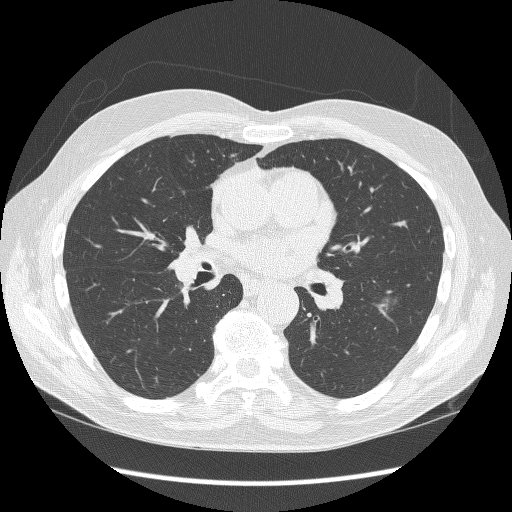
This is axial slice 177 of 298 (slice 1 is the lowest) of a chest CT; the image is 368 mm wide and the slice is 1.25 mm thick. Pulmonary nodule at left=382, top=295, right=399, bottom=311 (box = the union of the readers' outlines on this slice), outlined by two of the four readers; median longest diameter on this slice 13.2 mm (readers' outlines 11.9–14.6 mm). Ratings, median across the readers with their spread, for the whole nodule: texture 1/5 (non-solid), both readers agreeing; margin 3/5 at the median of two readers, spread 1/5 (indistinct) to 5/5 (circumscribed); sphericity 2.5/5 at the median of two readers, spread 2/5 to 3/5 (ovoid); calcification absent from both readers; internal structure soft tissue, both readers agreeing; subtlety 3.5/5 at the median of two readers, spread 3–4; median malignancy likelihood 3.5/5 (readers ranged 3–4). Scale key (1–5): texture non-solid→solid, margin indistinct→circumscribed, sphericity linear→round, subtlety extremely subtle→obvious, malignancy likelihood highly unlikely→highly suspicious of cancer. Box edges are in pixels from the top-left corner of the image.
Tube voltage 120 kVp; convolution kernel BONE.